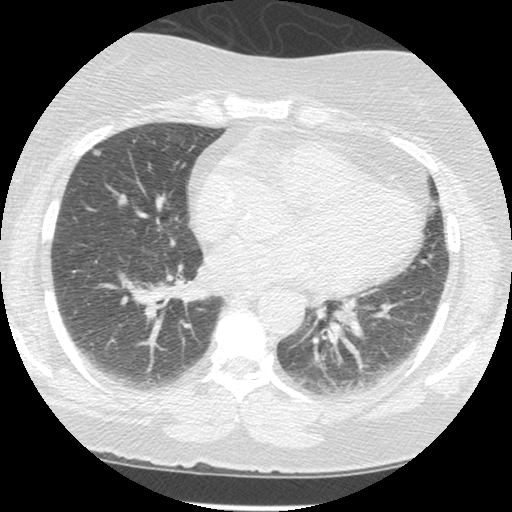
This is axial slice 146 of 381 (slice 1 is the lowest) of a chest CT; the image is 320 mm wide and the slice is 1.25 mm thick. Pulmonary nodule outlined by three of the four readers; box left=92, top=149, right=101, bottom=156 (the union of the readers' outlines on this slice); longest diameter on this slice 5.7 mm on average over the three outlines (5.0–6.2 mm). The readers' prevailing ratings and who disagreed, for the whole nodule: texture 5/5 (solid) by two of three readers; the rest gave 1/5 (non-solid) (one); margin split among the readers: 3/5 (one), 4/5 (one), 5/5 (circumscribed) (one); most readers (two of three) put sphericity at 5/5 (round), others 3/5 (ovoid) (one); calcification absent from all three readers; internal structure soft tissue from all three readers; most readers (two of three) put subtlety at 3/5, others 5/5 (one); most readers (two of three) put malignancy likelihood at 3/5, others 2/5 (one). Scale key (1–5): texture non-solid→solid, margin indistinct→circumscribed, sphericity linear→round, subtlety extremely subtle→obvious, malignancy likelihood highly unlikely→highly suspicious of cancer. Box edges are in pixels from the top-left corner of the image.
Acquired at 120 kVp and reconstructed with the STANDARD kernel.